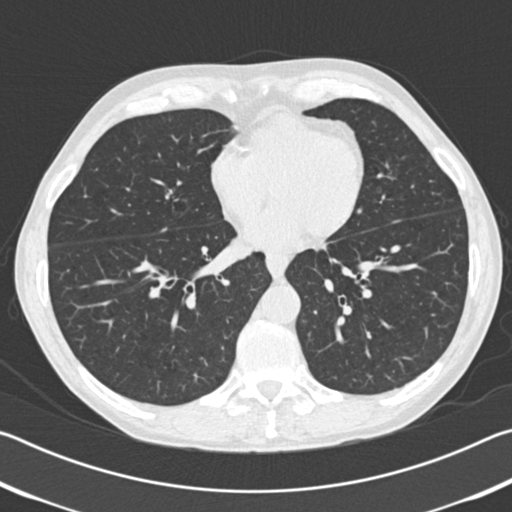
Chest CT, axial plane, 120 kVp, kernel B30f. Slice 75/192 from the bottom of the scan; thickness 2.00 mm; image width 340 mm.
Pulmonary nodule at left=171, top=200, right=189, bottom=215 (box = that reader's outline on this slice), outlined by one of the four readers; longest diameter on this slice 12.8 mm. Ratings by that reader, for the whole nodule: texture 1/5 (non-solid); margin 2/5; sphericity 4/5; calcification absent; internal structure soft tissue; subtlety 2/5; malignancy likelihood 2/5. Scale key (1–5): texture non-solid→solid, margin indistinct→circumscribed, sphericity linear→round, subtlety extremely subtle→obvious, malignancy likelihood highly unlikely→highly suspicious of cancer. Box edges are in pixels from the top-left corner of the image.